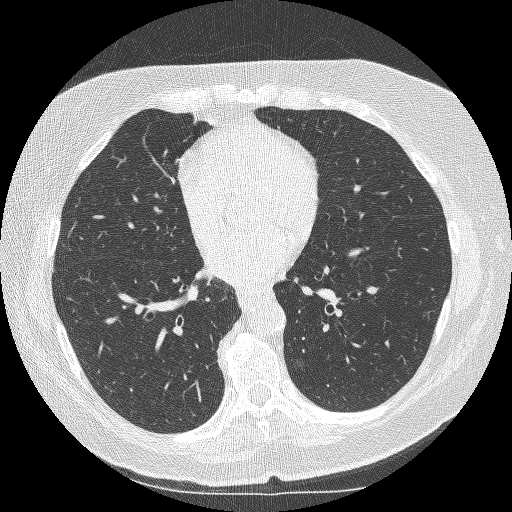
Axial slice 131 of 253 of a chest CT (slice 1 is the lowest), reconstructed with the BONE kernel at 120 kVp; 1.25 mm slice thickness and 320 mm image width.
Pulmonary nodule at left=292, top=356, right=306, bottom=370 (box = the union of the readers' outlines on this slice), outlined by two of the four readers; the two outlines give a longest diameter on this slice between 10.2 and 11.5 mm. The readers' ratings, as ranges where they differ, for the whole nodule: texture 1/5 (non-solid) from both readers; margin 1/5 (indistinct) from both readers; sphericity from 3/5 (ovoid) to 5/5 (round) across the two readers; calcification absent, both readers agreeing; internal structure soft tissue from both readers; subtlety 1–3/5 (the readers disagree); malignancy likelihood from 3/5 to 4/5 across the two readers. Scale key (1–5): texture non-solid→solid, margin indistinct→circumscribed, sphericity linear→round, subtlety extremely subtle→obvious, malignancy likelihood highly unlikely→highly suspicious of cancer. Box edges are in pixels from the top-left corner of the image.